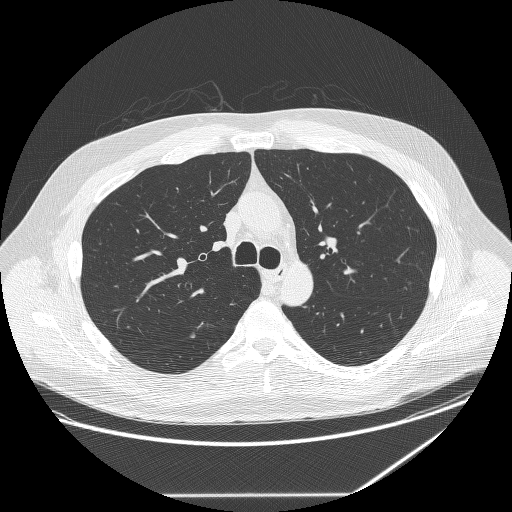
This is axial slice 202 of 291 (slice 1 is the lowest) of a chest CT; the image is 420 mm wide and the slice is 1.25 mm thick. Pulmonary nodule, outlined by three of the four readers. Box on this slice left=189, top=332, right=196, bottom=338, the union of the readers' outlines on this slice; median longest diameter on this slice 5.5 mm (readers' outlines 5.3–5.9 mm). Ratings, median across the readers with their spread, for the whole nodule: median texture 2/5 (readers ranged 1/5 (non-solid) to 5/5 (solid)); margin 3/5 at the median of three readers, spread 3/5 to 5/5 (circumscribed); sphericity 3/5 (ovoid) at the median of three readers, spread 3/5 (ovoid) to 4/5; calcification absent, all three readers agreeing; internal structure soft tissue, all three readers agreeing; median subtlety 3/5 (readers ranged 2–4); malignancy likelihood 2/5, all three readers agreeing. Scale key (1–5): texture non-solid→solid, margin indistinct→circumscribed, sphericity linear→round, subtlety extremely subtle→obvious, malignancy likelihood highly unlikely→highly suspicious of cancer. Box edges are in pixels from the top-left corner of the image.
Scan settings: 120 kVp, BONE reconstruction kernel.